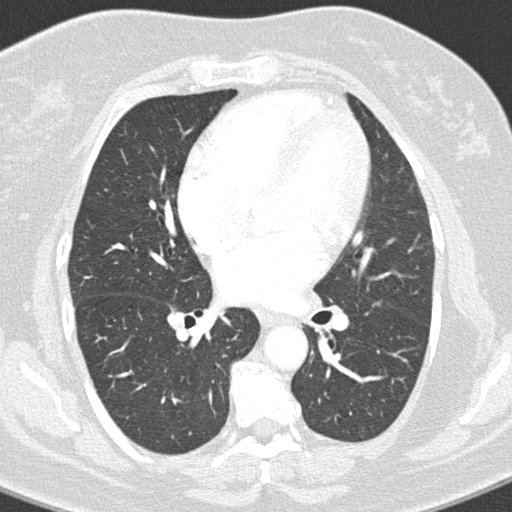
Axial chest CT slice 157 of 298 (counted from the lowest slice); tube voltage 120 kVp, convolution kernel B45f; slices 1.00 mm thick, image width 280 mm.
This slice carries no reader outline of a nodule 3 mm or larger.